One axial slice (79 of 123, counting up from the lowest) of a chest CT acquired at 140 kVp with the STANDARD kernel; the image is 360 mm wide and the slice is 2.50 mm thick.
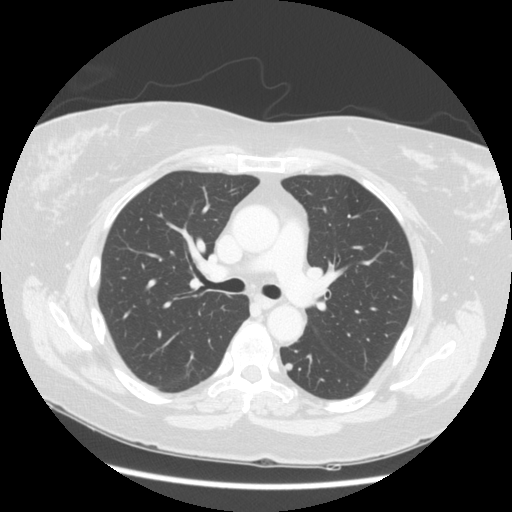
Pulmonary nodule outlined by all four readers; box left=285, top=363, right=293, bottom=371 (the union of the readers' outlines on this slice); median longest diameter on this slice 6.0 mm (readers' outlines 5.7–7.0 mm). Ratings, median across the readers with their spread, for the whole nodule: texture 5/5 (solid) from all four readers; margin 5/5 (circumscribed) from all four readers; sphericity 5/5 (round) at the median of four readers, spread 4/5 to 5/5 (round); calcification absent, all four readers agreeing; internal structure soft tissue from all four readers; median subtlety 3.5/5 (readers ranged 3–5); median malignancy likelihood 2.5/5 (readers ranged 2–4). Scale key (1–5): texture non-solid→solid, margin indistinct→circumscribed, sphericity linear→round, subtlety extremely subtle→obvious, malignancy likelihood highly unlikely→highly suspicious of cancer. Box edges are in pixels from the top-left corner of the image.